Axial chest CT slice 93 of 113 (counted from the lowest slice); tube voltage 120 kVp, convolution kernel STANDARD; slices 2.50 mm thick, image width 380 mm.
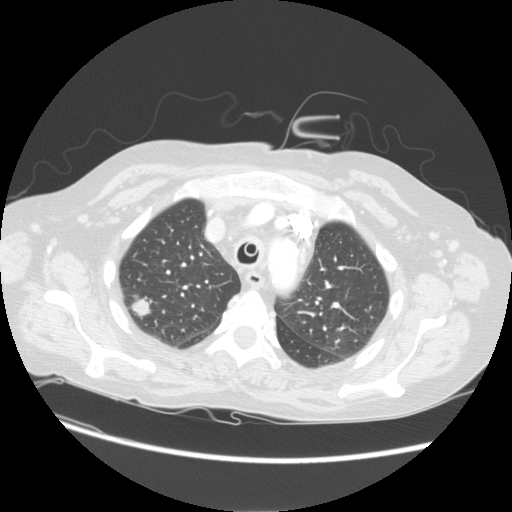
Pulmonary nodule at left=129, top=294, right=153, bottom=320 (box = the union of the readers' outlines on this slice), outlined by all four readers; median longest diameter on this slice 17.7 mm (readers' outlines 16.0–20.4 mm). Median ratings and the readers' spread, for the whole nodule: texture 5/5 (solid) from all four readers; median margin 4/5 (readers ranged 2/5 to 5/5 (circumscribed)); sphericity 4.5/5 at the median of four readers, spread 3/5 (ovoid) to 5/5 (round); calcification absent, all four readers agreeing; internal structure soft tissue, all four readers agreeing; subtlety 5/5, all four readers agreeing; malignancy likelihood 5/5 at the median of four readers, spread 3–5. Scale key (1–5): texture non-solid→solid, margin indistinct→circumscribed, sphericity linear→round, subtlety extremely subtle→obvious, malignancy likelihood highly unlikely→highly suspicious of cancer. Box edges are in pixels from the top-left corner of the image.